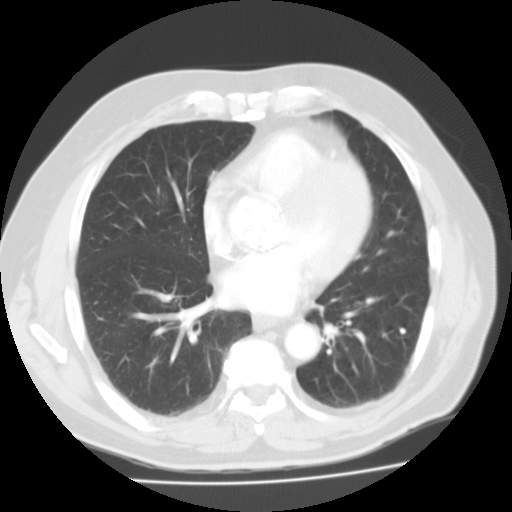
One axial slice (65 of 125, counting up from the lowest) of a chest CT acquired at 135 kVp with the FC01 kernel; the image is 369 mm wide and the slice is 3.00 mm thick.
Pulmonary nodule, outlined by all four readers. Box on this slice left=398, top=327, right=407, bottom=336, the union of the readers' outlines on this slice; longest diameter on this slice 5.5 mm on average over the four outlines (4.8–7.1 mm). Ratings, by the readers' most common answer with dissent counted, for the whole nodule: texture 5/5 (solid), all four readers agreeing; margin 5/5 (circumscribed), all four readers agreeing; sphericity 5/5 (round) by two of four readers; the rest gave 3/5 (ovoid) (one), 4/5 (one); calcification solid calcification from all four readers; internal structure soft tissue, all four readers agreeing; subtlety split among the readers: 3/5 (two), 5/5 (two); malignancy likelihood 1/5 from all four readers. Scale key (1–5): texture non-solid→solid, margin indistinct→circumscribed, sphericity linear→round, subtlety extremely subtle→obvious, malignancy likelihood highly unlikely→highly suspicious of cancer. Box edges are in pixels from the top-left corner of the image.